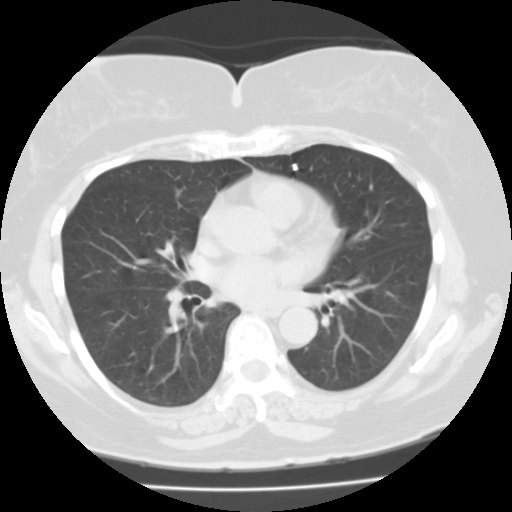
Chest CT, axial plane, 135 kVp, kernel FC01. Slice 62/112 from the bottom of the scan; thickness 3.00 mm; image width 333 mm.
Pulmonary nodule, outlined by three of the four readers. Box on this slice left=292, top=163, right=299, bottom=172, the union of the readers' outlines on this slice; longest diameter on this slice 5.1–6.2 mm across the three outlines. The readers' ratings, as ranges where they differ, for the whole nodule: texture 5/5 (solid), all three readers agreeing; margin 5/5 (circumscribed) from all three readers; sphericity from 3/5 (ovoid) to 5/5 (round) across the three readers; calcification solid calcification from all three readers; internal structure soft tissue, all three readers agreeing; subtlety rated between 4 and 5 out of 5 by the three readers; malignancy likelihood 1/5 from all three readers. Scale key (1–5): texture non-solid→solid, margin indistinct→circumscribed, sphericity linear→round, subtlety extremely subtle→obvious, malignancy likelihood highly unlikely→highly suspicious of cancer. Box edges are in pixels from the top-left corner of the image.